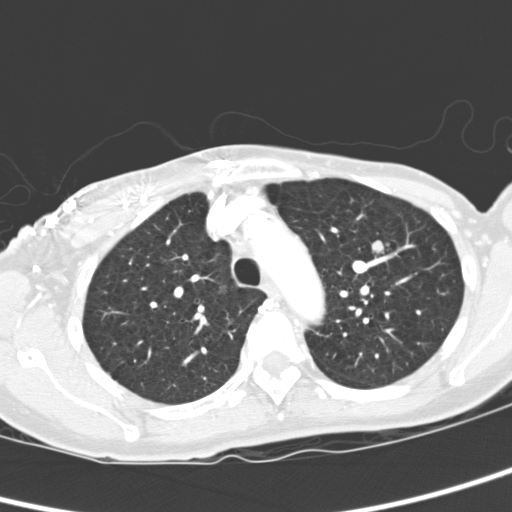
Chest CT, axial plane, 120 kVp, kernel D. Slice 242/321 from the bottom of the scan; thickness 2.00 mm; image width 285 mm.
Two pulmonary nodules are outlined on this slice; from the image's left to its right: (1) Pulmonary nodule, outlined by all four readers. Box on this slice left=217, top=285, right=228, bottom=295, the union of the readers' outlines on this slice; the four outlines give a longest diameter on this slice between 5.5 and 7.5 mm. The readers' ratings, as ranges where they differ, for the whole nodule: texture 5/5 (solid) from all four readers; margin from 4/5 to 5/5 (circumscribed) across the four readers; sphericity from 4/5 to 5/5 (round) across the four readers; calcification absent, all four readers agreeing; internal structure soft tissue, all four readers agreeing; subtlety 5/5 from all four readers; malignancy likelihood rated between 3 and 5 out of 5 by the four readers. (2) Pulmonary nodule outlined by all four readers; box left=370, top=239, right=390, bottom=254 (the union of the readers' outlines on this slice); the four outlines give a longest diameter on this slice between 7.1 and 11.3 mm. The readers' ratings, as ranges where they differ, for the whole nodule: texture 5/5 (solid) from all four readers; margin 5/5 (circumscribed) from all four readers; sphericity from 4/5 to 5/5 (round) across the four readers; calcification absent, all four readers agreeing; internal structure soft tissue, all four readers agreeing; subtlety 5/5 from all four readers; malignancy likelihood from 2/5 to 5/5 across the four readers. Scale key (1–5): texture non-solid→solid, margin indistinct→circumscribed, sphericity linear→round, subtlety extremely subtle→obvious, malignancy likelihood highly unlikely→highly suspicious of cancer. Box edges are in pixels from the top-left corner of the image.